Axial chest CT slice 207 of 320 (counted from the lowest slice); tube voltage 120 kVp, convolution kernel B70f; slices 2.00 mm thick, image width 393 mm.
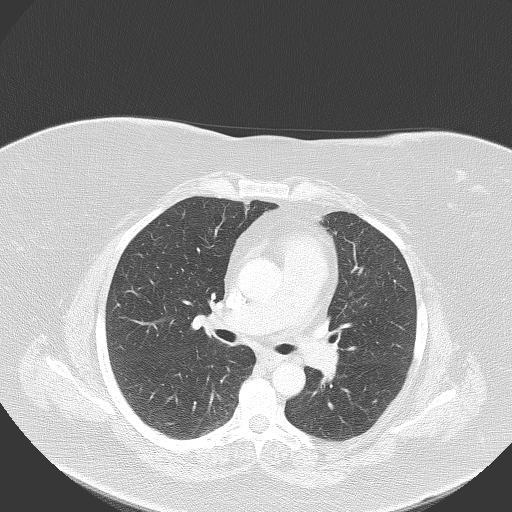
The readers outlined no nodule of 3 mm or more on this slice.